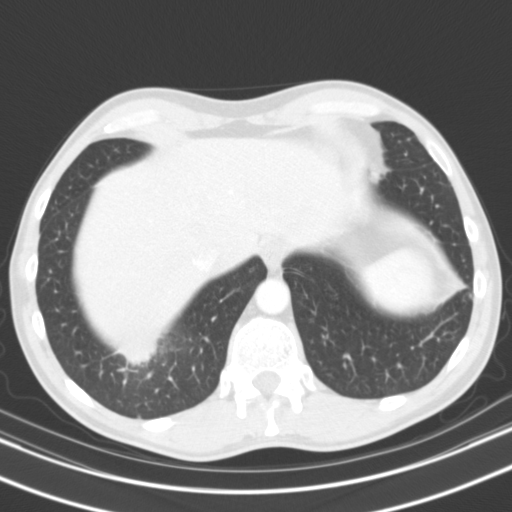
Axial slice 29 of 119 of a chest CT (slice 1 is the lowest), reconstructed with the B31s kernel at 130 kVp; 3.00 mm slice thickness and 333 mm image width.
Pulmonary nodule outlined by all four readers; box left=119, top=333, right=158, bottom=366 (the union of the readers' outlines on this slice); the four outlines give a longest diameter on this slice between 23.8 and 26.3 mm. The readers' ratings, as ranges where they differ, for the whole nodule: texture from 4/5 to 5/5 (solid) across the four readers; margin from 2/5 to 4/5 across the four readers; sphericity 5/5 (round) from all four readers; calcification absent, all four readers agreeing; internal structure soft tissue from all four readers; subtlety 5/5, all four readers agreeing; malignancy likelihood 2–5/5 (the readers disagree). Scale key (1–5): texture non-solid→solid, margin indistinct→circumscribed, sphericity linear→round, subtlety extremely subtle→obvious, malignancy likelihood highly unlikely→highly suspicious of cancer. Box edges are in pixels from the top-left corner of the image.